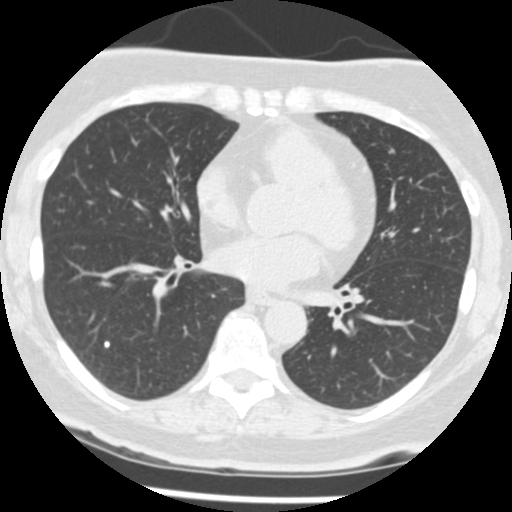
Axial chest CT slice 202 of 433 (counted from the lowest slice); tube voltage 120 kVp, convolution kernel STANDARD; slices 1.25 mm thick, image width 280 mm.
Pulmonary nodule, outlined by three of the four readers. Box on this slice left=103, top=341, right=111, bottom=348, the union of the readers' outlines on this slice; longest diameter on this slice 4.3 mm on average over the three outlines (4.2–4.4 mm). The readers' prevailing ratings and who disagreed, for the whole nodule: texture 5/5 (solid), all three readers agreeing; margin 5/5 (circumscribed), all three readers agreeing; sphericity 5/5 (round) from all three readers; calcification solid calcification from all three readers; internal structure soft tissue, all three readers agreeing; subtlety 5/5, all three readers agreeing; malignancy likelihood 1/5 from all three readers. Scale key (1–5): texture non-solid→solid, margin indistinct→circumscribed, sphericity linear→round, subtlety extremely subtle→obvious, malignancy likelihood highly unlikely→highly suspicious of cancer. Box edges are in pixels from the top-left corner of the image.